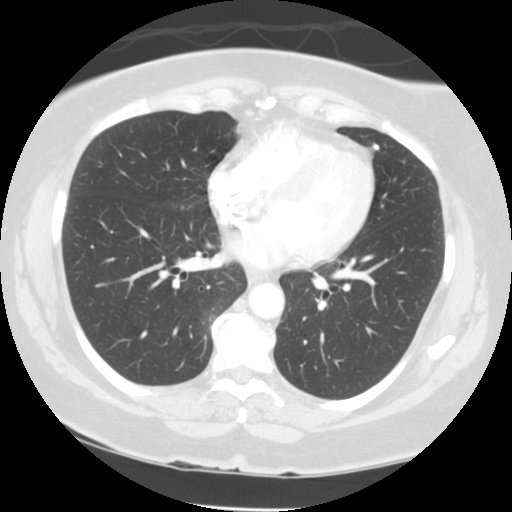
Axial slice 61 of 133 of a chest CT (slice 1 is the lowest), reconstructed with the STANDARD kernel at 120 kVp; 2.50 mm slice thickness and 340 mm image width.
Pulmonary nodule at left=372, top=143, right=380, bottom=151 (box = the union of the readers' outlines on this slice), outlined by two of the four readers; longest diameter on this slice 4.8–5.7 mm across the two outlines. The readers' ratings, as ranges where they differ, for the whole nodule: texture 5/5 (solid), both readers agreeing; margin 5/5 (circumscribed), both readers agreeing; sphericity from 3/5 (ovoid) to 5/5 (round) across the two readers; calcification solid calcification from both readers; internal structure soft tissue from both readers; subtlety rated between 4 and 5 out of 5 by the two readers; malignancy likelihood 1/5 from both readers. Scale key (1–5): texture non-solid→solid, margin indistinct→circumscribed, sphericity linear→round, subtlety extremely subtle→obvious, malignancy likelihood highly unlikely→highly suspicious of cancer. Box edges are in pixels from the top-left corner of the image.